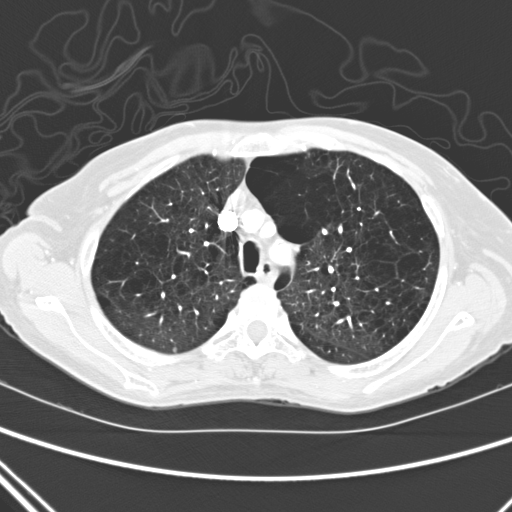
Axial slice 202 of 280 of a chest CT (slice 1 is the lowest), reconstructed with the D kernel at 120 kVp; 2.00 mm slice thickness and 321 mm image width.
Pulmonary nodule, outlined by one of the four readers. Box on this slice left=172, top=347, right=177, bottom=352, that reader's outline on this slice; longest diameter on this slice 4.4 mm. Ratings by that reader, for the whole nodule: texture 5/5 (solid); margin 5/5 (circumscribed); sphericity 5/5 (round); calcification absent; internal structure soft tissue; subtlety 3/5; malignancy likelihood 1/5. Scale key (1–5): texture non-solid→solid, margin indistinct→circumscribed, sphericity linear→round, subtlety extremely subtle→obvious, malignancy likelihood highly unlikely→highly suspicious of cancer. Box edges are in pixels from the top-left corner of the image.